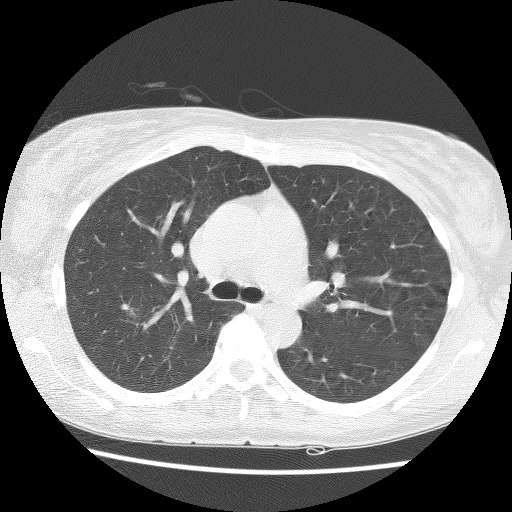
Axial slice 88 of 124 of a chest CT (slice 1 is the lowest), reconstructed with the BONE kernel at 140 kVp; 2.50 mm slice thickness and 307 mm image width.
Pulmonary nodule at left=127, top=309, right=137, bottom=320 (box = that reader's outline on this slice), outlined by one of the four readers; longest diameter on this slice 7.5 mm. Ratings by that reader, for the whole nodule: texture 4/5; margin 4/5; sphericity 2/5; calcification absent; internal structure soft tissue; subtlety 4/5; malignancy likelihood 4/5. Scale key (1–5): texture non-solid→solid, margin indistinct→circumscribed, sphericity linear→round, subtlety extremely subtle→obvious, malignancy likelihood highly unlikely→highly suspicious of cancer. Box edges are in pixels from the top-left corner of the image.